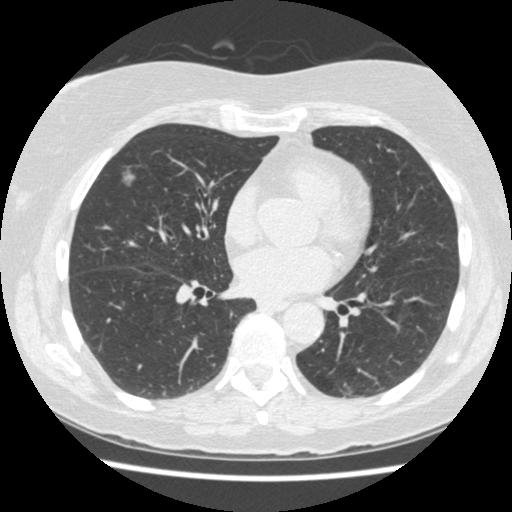
One axial slice (219 of 474, counting up from the lowest) of a chest CT acquired at 120 kVp with the STANDARD kernel; the image is 320 mm wide and the slice is 1.25 mm thick.
Pulmonary nodule, outlined by all four readers. Box on this slice left=121, top=167, right=136, bottom=187, the union of the readers' outlines on this slice; longest diameter on this slice 11.3 mm on average over the four outlines (10.1–12.3 mm). Ratings, by the readers' most common answer with dissent counted, for the whole nodule: most readers (three of four) put texture at 3/5 (part-solid), others 2/5 (one); most readers (three of four) put margin at 3/5, others 1/5 (indistinct) (one); sphericity split among the readers: 2/5 (one), 3/5 (ovoid) (one), 4/5 (one), 5/5 (round) (one); calcification absent from all four readers; internal structure soft tissue from all four readers; subtlety 5/5 by two of four readers; the rest gave 3/5 (one), 4/5 (one); malignancy likelihood 5/5 by three of four readers; the rest gave 3/5 (one). Scale key (1–5): texture non-solid→solid, margin indistinct→circumscribed, sphericity linear→round, subtlety extremely subtle→obvious, malignancy likelihood highly unlikely→highly suspicious of cancer. Box edges are in pixels from the top-left corner of the image.